Axial chest CT slice 491 of 764 (counted from the lowest slice); tube voltage 120 kVp, convolution kernel B31f; slices 1.00 mm thick, image width 331 mm.
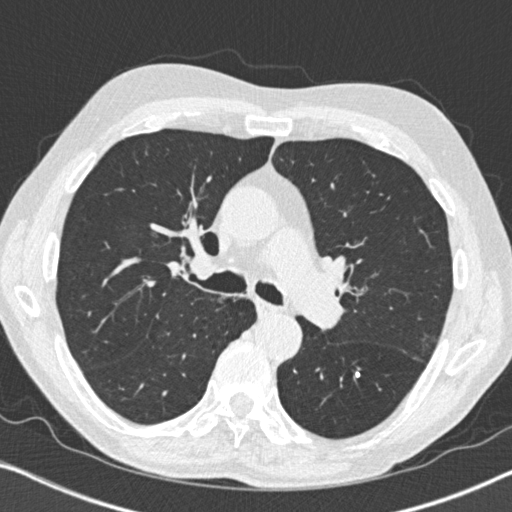
Pulmonary nodule at left=354, top=371, right=360, bottom=378 (box = the union of the readers' outlines on this slice), outlined by two of the four readers; the two outlines give a longest diameter on this slice between 4.1 and 4.9 mm. Ratings across the readers, for the whole nodule: texture 5/5 (solid) from both readers; margin 5/5 (circumscribed), both readers agreeing; sphericity from 4/5 to 5/5 (round) across the two readers; calcification solid calcification, both readers agreeing; internal structure soft tissue, both readers agreeing; subtlety 5/5, both readers agreeing; malignancy likelihood 1/5 from both readers. Scale key (1–5): texture non-solid→solid, margin indistinct→circumscribed, sphericity linear→round, subtlety extremely subtle→obvious, malignancy likelihood highly unlikely→highly suspicious of cancer. Box edges are in pixels from the top-left corner of the image.